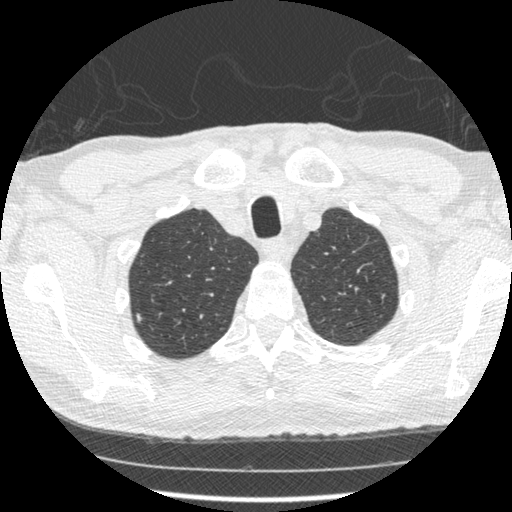
Slice 431/481 of a chest CT, counting up from the lowest; image width 340 mm, slice thickness 1.25 mm. Pulmonary nodule at left=136, top=313, right=142, bottom=323 (box = that reader's outline on this slice), outlined by one of the four readers; longest diameter on this slice 6.9 mm. Ratings by that reader, for the whole nodule: texture 5/5 (solid); margin 2/5; sphericity 3/5 (ovoid); calcification absent; internal structure soft tissue; subtlety 4/5; malignancy likelihood 2/5. Scale key (1–5): texture non-solid→solid, margin indistinct→circumscribed, sphericity linear→round, subtlety extremely subtle→obvious, malignancy likelihood highly unlikely→highly suspicious of cancer. Box edges are in pixels from the top-left corner of the image.
Scan settings: 120 kVp, STANDARD reconstruction kernel.